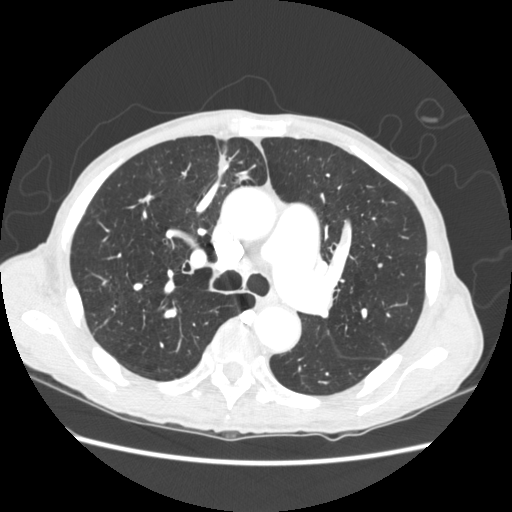
Chest CT, axial plane, 120 kVp, kernel STANDARD. Slice 150/248 from the bottom of the scan; thickness 1.25 mm; image width 360 mm.
Pulmonary nodule outlined by one of the four readers; box left=218, top=148, right=232, bottom=178 (that reader's outline on this slice); longest diameter on this slice 21.8 mm. That reader's ratings, for the whole nodule: texture 5/5 (solid); margin 3/5; sphericity 2/5; calcification absent; internal structure soft tissue; subtlety 5/5; malignancy likelihood 2/5. Scale key (1–5): texture non-solid→solid, margin indistinct→circumscribed, sphericity linear→round, subtlety extremely subtle→obvious, malignancy likelihood highly unlikely→highly suspicious of cancer. Box edges are in pixels from the top-left corner of the image.